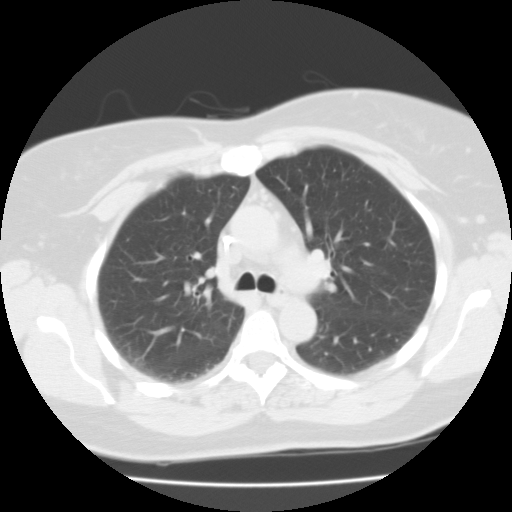
One axial slice (55 of 87, counting up from the lowest) of a chest CT acquired at 135 kVp with the FC01 kernel; the image is 333 mm wide and the slice is 3.00 mm thick.
None of the four readers outlined a nodule of 3 mm or more on this slice.